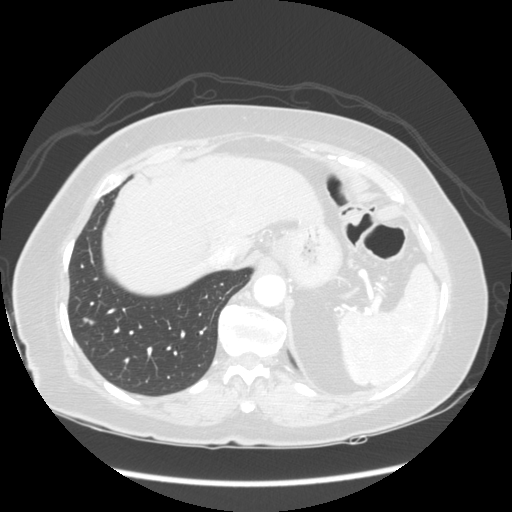
One axial slice (51 of 141, counting up from the lowest) of a chest CT acquired at 120 kVp with the STANDARD kernel; the image is 360 mm wide and the slice is 2.50 mm thick.
Pulmonary nodule outlined by one of the four readers; box left=82, top=317, right=94, bottom=325 (that reader's outline on this slice); longest diameter on this slice 9.8 mm. That reader's ratings, for the whole nodule: texture 2/5; margin 2/5; sphericity 3/5 (ovoid); calcification absent; internal structure soft tissue; subtlety 4/5; malignancy likelihood 3/5. Scale key (1–5): texture non-solid→solid, margin indistinct→circumscribed, sphericity linear→round, subtlety extremely subtle→obvious, malignancy likelihood highly unlikely→highly suspicious of cancer. Box edges are in pixels from the top-left corner of the image.